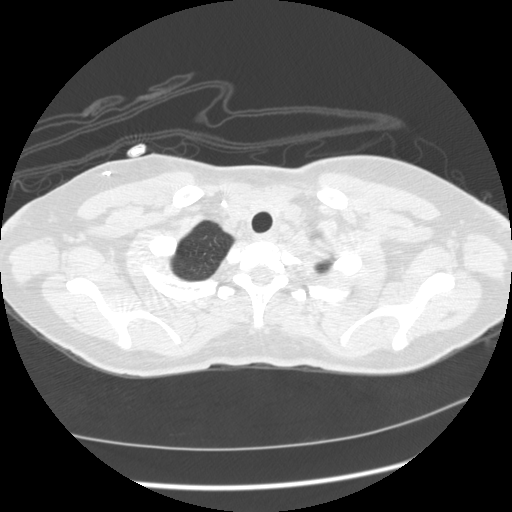
Axial slice 187 of 209 of a chest CT (slice 1 is the lowest), reconstructed with the STANDARD kernel at 120 kVp; 1.25 mm slice thickness and 355 mm image width.
Pulmonary nodule, outlined by all four readers, one of them on this slice. Box on this slice left=312, top=237, right=330, bottom=262, the one reader's outline on this slice; longest diameter on this slice 18.0 mm. The readers' ratings, as ranges where they differ, for the whole nodule: texture from 4/5 to 5/5 (solid) across the four readers; margin from 3/5 to 4/5 across the four readers; sphericity from 2/5 to 5/5 (round) across the four readers; calcification absent from all four readers; internal structure soft tissue, all four readers agreeing; subtlety 5/5, all four readers agreeing; malignancy likelihood from 3/5 to 5/5 across the four readers. Scale key (1–5): texture non-solid→solid, margin indistinct→circumscribed, sphericity linear→round, subtlety extremely subtle→obvious, malignancy likelihood highly unlikely→highly suspicious of cancer. Box edges are in pixels from the top-left corner of the image.